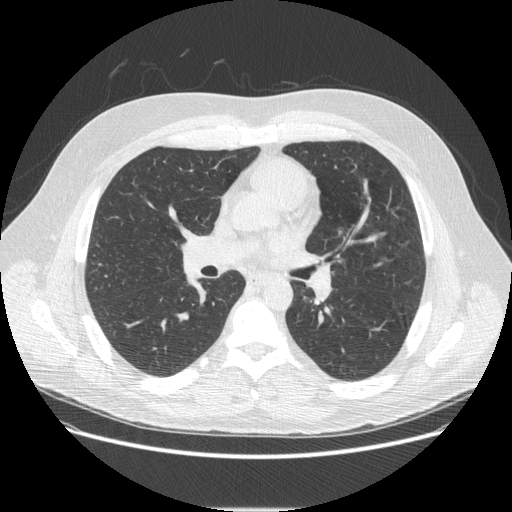
Slice 267/497 of a chest CT, counting up from the lowest; image width 390 mm, slice thickness 1.25 mm. This slice carries no reader outline of a nodule 3 mm or larger.
Tube voltage 120 kVp; convolution kernel STANDARD.